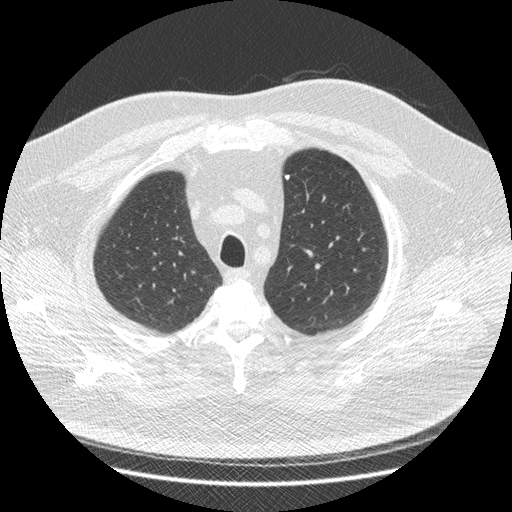
Axial chest CT slice 351 of 426 (counted from the lowest slice); tube voltage 120 kVp, convolution kernel STANDARD; slices 1.25 mm thick, image width 380 mm.
Pulmonary nodule outlined by three of the four readers; box left=284, top=174, right=291, bottom=181 (the union of the readers' outlines on this slice); longest diameter on this slice 4.6 mm on average over the three outlines (3.7–5.4 mm). The readers' prevailing ratings and who disagreed, for the whole nodule: texture 5/5 (solid) from all three readers; margin 5/5 (circumscribed) from all three readers; sphericity 4/5 by two of three readers; the rest gave 2/5 (one); calcification solid calcification, all three readers agreeing; internal structure soft tissue from all three readers; subtlety 5/5 by two of three readers; the rest gave 4/5 (one); malignancy likelihood 1/5, all three readers agreeing. Scale key (1–5): texture non-solid→solid, margin indistinct→circumscribed, sphericity linear→round, subtlety extremely subtle→obvious, malignancy likelihood highly unlikely→highly suspicious of cancer. Box edges are in pixels from the top-left corner of the image.